Chest CT, axial plane, 120 kVp, kernel C. Slice 238/290 from the bottom of the scan; thickness 2.00 mm; image width 349 mm.
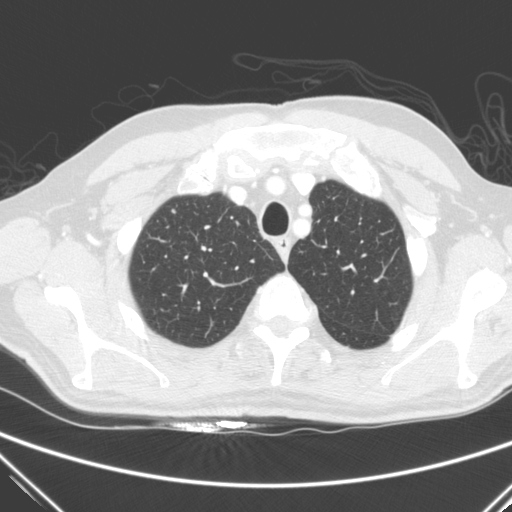
Pulmonary nodule, outlined by one of the four readers. Box on this slice left=172, top=209, right=176, bottom=213, that reader's outline on this slice; longest diameter on this slice 3.4 mm. Ratings by that reader, for the whole nodule: texture 5/5 (solid); margin 5/5 (circumscribed); sphericity 5/5 (round); calcification absent; internal structure soft tissue; subtlety 5/5; malignancy likelihood 3/5. Scale key (1–5): texture non-solid→solid, margin indistinct→circumscribed, sphericity linear→round, subtlety extremely subtle→obvious, malignancy likelihood highly unlikely→highly suspicious of cancer. Box edges are in pixels from the top-left corner of the image.